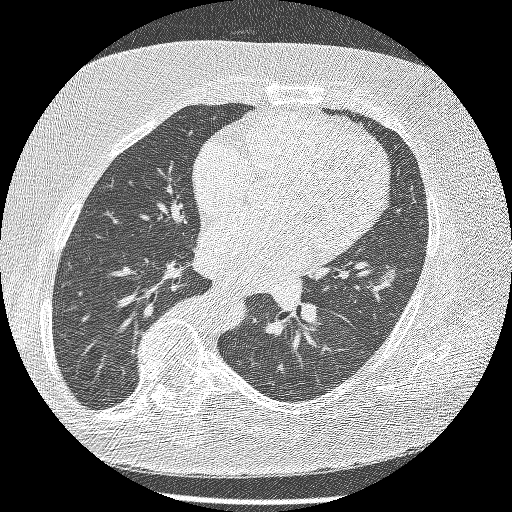
One axial slice (98 of 195, counting up from the lowest) of a chest CT acquired at 120 kVp with the BONE kernel; the image is 330 mm wide and the slice is 1.25 mm thick.
Pulmonary nodule outlined by two of the four readers; box left=383, top=270, right=394, bottom=283 (the union of the readers' outlines on this slice); median longest diameter on this slice 8.4 mm (readers' outlines 7.8–9.0 mm). Median ratings and the readers' spread, for the whole nodule: median texture 4.5/5 (readers ranged 4/5 to 5/5 (solid)); median margin 2.5/5 (readers ranged 2/5 to 3/5); sphericity 2.5/5 at the median of two readers, spread 2/5 to 3/5 (ovoid); calcification absent from both readers; internal structure soft tissue from both readers; subtlety 2.5/5 at the median of two readers, spread 2–3; malignancy likelihood 3/5, both readers agreeing. Scale key (1–5): texture non-solid→solid, margin indistinct→circumscribed, sphericity linear→round, subtlety extremely subtle→obvious, malignancy likelihood highly unlikely→highly suspicious of cancer. Box edges are in pixels from the top-left corner of the image.